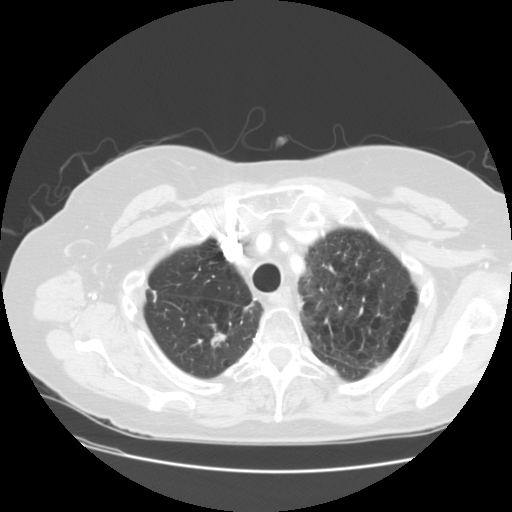
This is axial slice 110 of 127 (slice 1 is the lowest) of a chest CT; the image is 360 mm wide and the slice is 2.50 mm thick. Pulmonary nodule at left=210, top=331, right=227, bottom=350 (box = the union of the readers' outlines on this slice), outlined by three of the four readers; longest diameter on this slice 12.1–14.2 mm across the three outlines. Ratings across the readers, for the whole nodule: texture from 4/5 to 5/5 (solid) across the three readers; margin from 3/5 to 4/5 across the three readers; sphericity from 3/5 (ovoid) to 5/5 (round) across the three readers; calcification absent, all three readers agreeing; internal structure soft tissue from all three readers; subtlety from 4/5 to 5/5 across the three readers; malignancy likelihood rated between 2 and 4 out of 5 by the three readers. Scale key (1–5): texture non-solid→solid, margin indistinct→circumscribed, sphericity linear→round, subtlety extremely subtle→obvious, malignancy likelihood highly unlikely→highly suspicious of cancer. Box edges are in pixels from the top-left corner of the image.
Tube voltage 120 kVp; convolution kernel STANDARD.